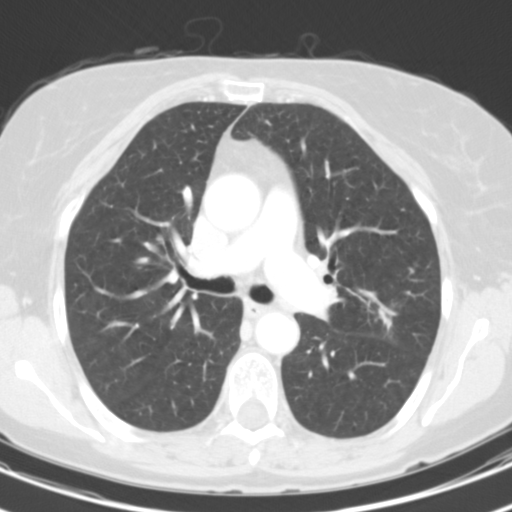
Axial slice 76 of 115 of a chest CT (slice 1 is the lowest), reconstructed with the B31s kernel at 130 kVp; 3.00 mm slice thickness and 298 mm image width.
Pulmonary nodule outlined by all four readers, three of them on this slice; box left=377, top=307, right=393, bottom=331 (the union of the readers' outlines on this slice); the three outlines give a longest diameter on this slice between 14.1 and 14.6 mm. The readers' ratings, as ranges where they differ, for the whole nodule: texture from 3/5 (part-solid) to 5/5 (solid) across the four readers; margin from 2/5 to 3/5 across the four readers; sphericity from 2/5 to 3/5 (ovoid) across the four readers; calcification absent, all four readers agreeing; internal structure soft tissue from all four readers; subtlety rated between 4 and 5 out of 5 by the four readers; malignancy likelihood 3–5/5 (the readers disagree). Scale key (1–5): texture non-solid→solid, margin indistinct→circumscribed, sphericity linear→round, subtlety extremely subtle→obvious, malignancy likelihood highly unlikely→highly suspicious of cancer. Box edges are in pixels from the top-left corner of the image.